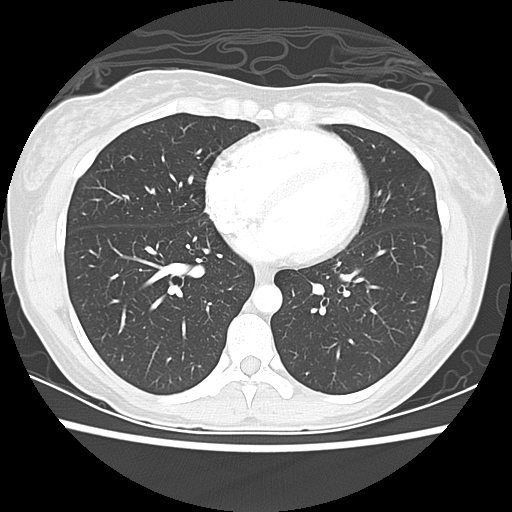
Axial slice 61 of 127 of a chest CT (slice 1 is the lowest), reconstructed with the LUNG kernel at 120 kVp; 2.50 mm slice thickness and 320 mm image width.
No nodule 3 mm or larger was outlined here by any reader.